Chest CT, axial plane, 120 kVp, kernel STANDARD. Slice 93/127 from the bottom of the scan; thickness 2.50 mm; image width 380 mm.
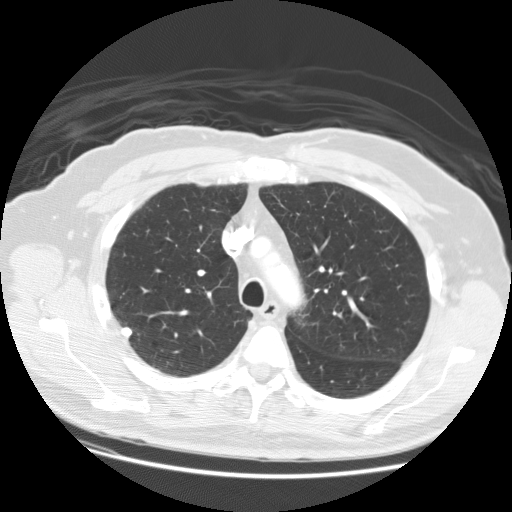
Pulmonary nodule, outlined by all four readers. Box on this slice left=120, top=327, right=133, bottom=338, the union of the readers' outlines on this slice; longest diameter on this slice 7.6–10.1 mm across the four outlines. The readers' ratings, as ranges where they differ, for the whole nodule: texture 5/5 (solid) from all four readers; margin 5/5 (circumscribed) from all four readers; sphericity from 3/5 (ovoid) to 5/5 (round) across the four readers; calcification: solid calcification (three), absent (one); internal structure soft tissue, all four readers agreeing; subtlety rated between 4 and 5 out of 5 by the four readers; malignancy likelihood rated between 1 and 2 out of 5 by the four readers. Scale key (1–5): texture non-solid→solid, margin indistinct→circumscribed, sphericity linear→round, subtlety extremely subtle→obvious, malignancy likelihood highly unlikely→highly suspicious of cancer. Box edges are in pixels from the top-left corner of the image.